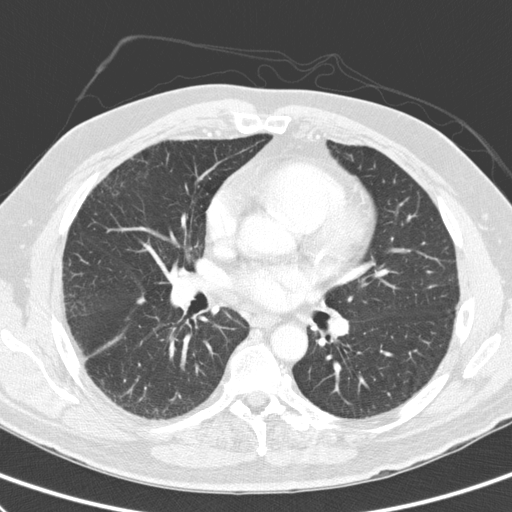
Axial chest CT slice 160 of 300 (counted from the lowest slice); tube voltage 120 kVp, convolution kernel D; slices 2.00 mm thick, image width 339 mm.
Pulmonary nodule at left=135, top=296, right=146, bottom=306 (box = the union of the readers' outlines on this slice), outlined by three of the four readers; median longest diameter on this slice 6.8 mm (readers' outlines 5.7–7.5 mm). Median ratings and the readers' spread, for the whole nodule: texture 5/5 (solid) from all three readers; margin 4/5 from all three readers; median sphericity 4/5 (readers ranged 3/5 (ovoid) to 4/5); calcification absent, all three readers agreeing; internal structure soft tissue, all three readers agreeing; subtlety 4/5 at the median of three readers, spread 4–5; median malignancy likelihood 3/5 (readers ranged 3–4). Scale key (1–5): texture non-solid→solid, margin indistinct→circumscribed, sphericity linear→round, subtlety extremely subtle→obvious, malignancy likelihood highly unlikely→highly suspicious of cancer. Box edges are in pixels from the top-left corner of the image.